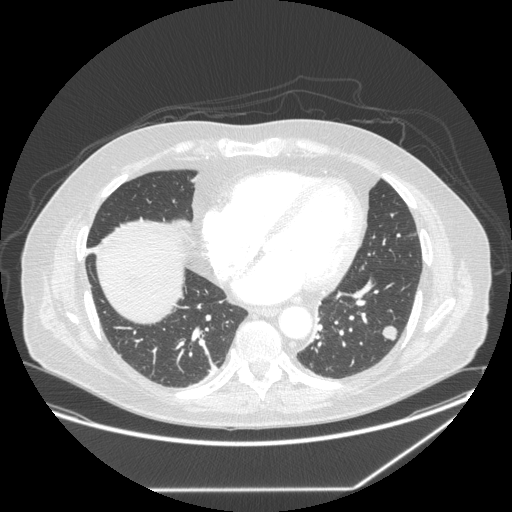
This is axial slice 107 of 258 (slice 1 is the lowest) of a chest CT; the image is 440 mm wide and the slice is 1.25 mm thick. Pulmonary nodule at left=381, top=325, right=398, bottom=341 (box = the union of the readers' outlines on this slice), outlined by all four readers; median longest diameter on this slice 14.0 mm (readers' outlines 12.8–15.4 mm). Ratings, median across the readers with their spread, for the whole nodule: texture 5/5 (solid) from all four readers; margin 4.5/5 at the median of four readers, spread 4/5 to 5/5 (circumscribed); median sphericity 4.5/5 (readers ranged 3/5 (ovoid) to 5/5 (round)); calcification absent from all four readers; internal structure soft tissue from all four readers; subtlety 5/5 at the median of four readers, spread 3–5; malignancy likelihood 4/5 at the median of four readers, spread 2–5. Scale key (1–5): texture non-solid→solid, margin indistinct→circumscribed, sphericity linear→round, subtlety extremely subtle→obvious, malignancy likelihood highly unlikely→highly suspicious of cancer. Box edges are in pixels from the top-left corner of the image.
Acquired at 120 kVp and reconstructed with the STANDARD kernel.